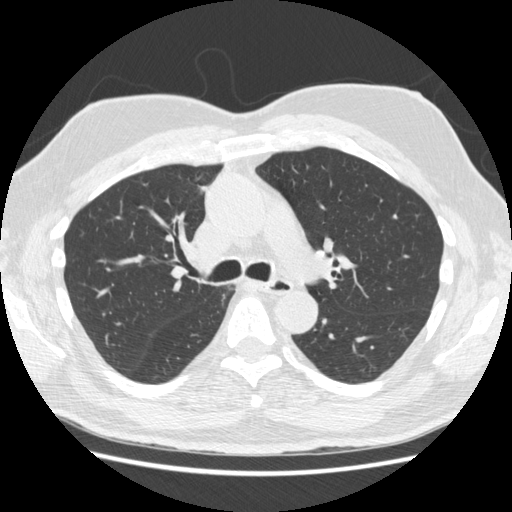
Axial slice 332 of 557 of a chest CT (slice 1 is the lowest), reconstructed with the STANDARD kernel at 120 kVp; 1.25 mm slice thickness and 360 mm image width.
Pulmonary nodule at left=199, top=185, right=208, bottom=193 (box = the union of the readers' outlines on this slice), outlined by all four readers; longest diameter on this slice 5.3 mm on average over the four outlines (4.1–6.5 mm). Ratings, by the readers' most common answer with dissent counted, for the whole nodule: texture 5/5 (solid), all four readers agreeing; margin 4/5 by three of four readers; the rest gave 5/5 (circumscribed) (one); sphericity 3/5 (ovoid), all four readers agreeing; calcification absent, all four readers agreeing; internal structure soft tissue, all four readers agreeing; subtlety 5/5 by two of four readers; the rest gave 3/5 (one), 4/5 (one); malignancy likelihood split among the readers: 1/5 (one), 2/5 (one), 3/5 (one), 4/5 (one). Scale key (1–5): texture non-solid→solid, margin indistinct→circumscribed, sphericity linear→round, subtlety extremely subtle→obvious, malignancy likelihood highly unlikely→highly suspicious of cancer. Box edges are in pixels from the top-left corner of the image.